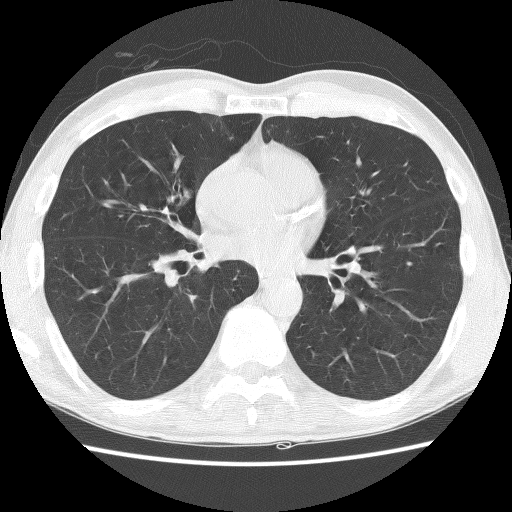
Axial chest CT slice 60 of 136 (counted from the lowest slice); tube voltage 140 kVp, convolution kernel BONE; slices 2.50 mm thick, image width 331 mm.
This slice carries no reader outline of a nodule 3 mm or larger.